One axial slice (57 of 197, counting up from the lowest) of a chest CT acquired at 120 kVp with the STANDARD kernel; the image is 440 mm wide and the slice is 1.25 mm thick.
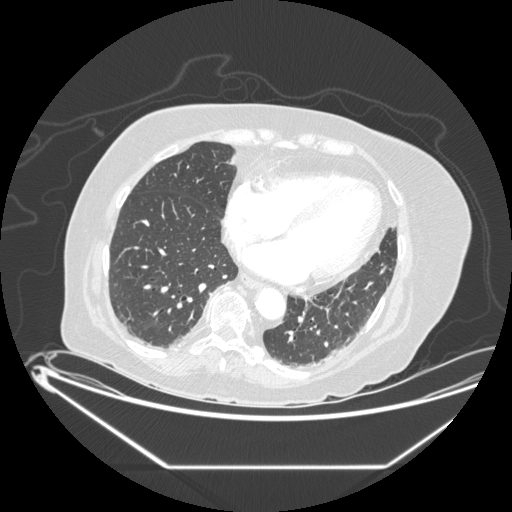
Pulmonary nodule outlined by three of the four readers, one of them on this slice; box left=390, top=221, right=397, bottom=232 (the one reader's outline on this slice); longest diameter on this slice 10.8 mm. Ratings, by the readers' most common answer with dissent counted, for the whole nodule: texture 5/5 (solid), all three readers agreeing; most readers (two of three) put margin at 4/5, others 5/5 (circumscribed) (one); sphericity 4/5 by two of three readers; the rest gave 5/5 (round) (one); calcification absent from all three readers; internal structure soft tissue, all three readers agreeing; most readers (two of three) put subtlety at 3/5, others 4/5 (one); most readers (two of three) put malignancy likelihood at 3/5, others 2/5 (one). Scale key (1–5): texture non-solid→solid, margin indistinct→circumscribed, sphericity linear→round, subtlety extremely subtle→obvious, malignancy likelihood highly unlikely→highly suspicious of cancer. Box edges are in pixels from the top-left corner of the image.